Axial chest CT slice 106 of 143 (counted from the lowest slice); tube voltage 120 kVp, convolution kernel LUNG; slices 2.50 mm thick, image width 400 mm.
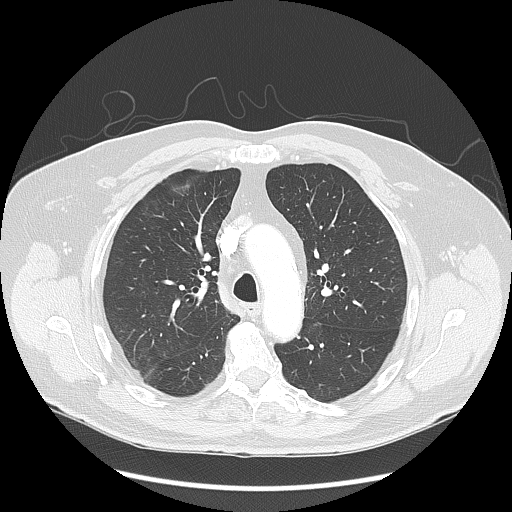
This slice carries no reader outline of a nodule 3 mm or larger.